One axial slice (37 of 133, counting up from the lowest) of a chest CT acquired at 120 kVp with the STANDARD kernel; the image is 380 mm wide and the slice is 2.50 mm thick.
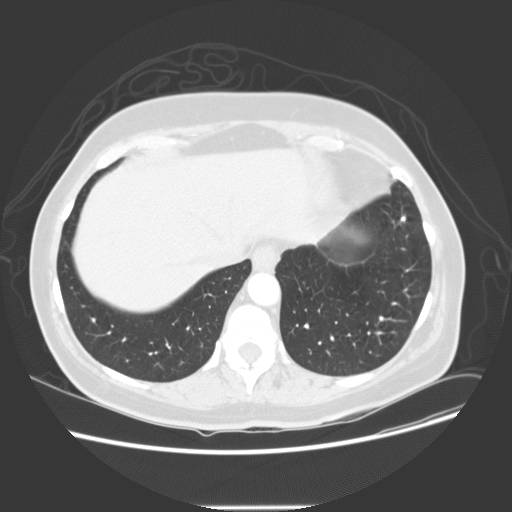
Pulmonary nodule at left=400, top=215, right=406, bottom=221 (box = that reader's outline on this slice), outlined by one of the four readers; longest diameter on this slice 5.0 mm. That reader's ratings, for the whole nodule: texture 5/5 (solid); margin 5/5 (circumscribed); sphericity 5/5 (round); calcification solid calcification; internal structure soft tissue; subtlety 4/5; malignancy likelihood 1/5. Scale key (1–5): texture non-solid→solid, margin indistinct→circumscribed, sphericity linear→round, subtlety extremely subtle→obvious, malignancy likelihood highly unlikely→highly suspicious of cancer. Box edges are in pixels from the top-left corner of the image.